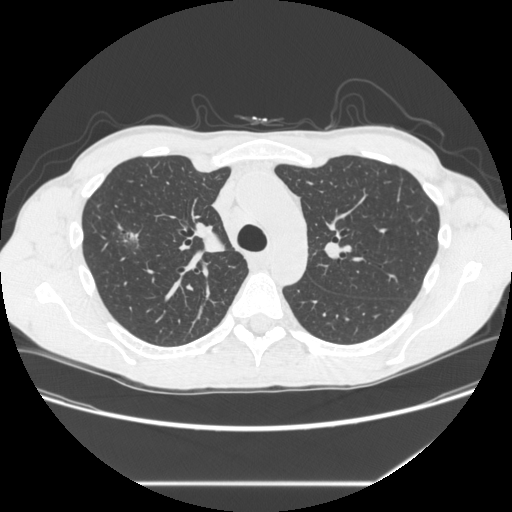
Axial chest CT slice 211 of 301 (counted from the lowest slice); 1.25 mm thick, image width 385 mm. Pulmonary nodule at left=126, top=231, right=140, bottom=242 (box = the union of the readers' outlines on this slice), outlined by all four readers; longest diameter on this slice 3.4–11.7 mm across the four outlines. Ratings across the readers, for the whole nodule: texture from 3/5 (part-solid) to 5/5 (solid) across the four readers; margin from 1/5 (indistinct) to 4/5 across the four readers; sphericity from 2/5 to 4/5 across the four readers; calcification absent from all four readers; internal structure split among the readers: soft tissue (two), air (two); subtlety 5/5, all four readers agreeing; malignancy likelihood 4–5/5 (the readers disagree). Scale key (1–5): texture non-solid→solid, margin indistinct→circumscribed, sphericity linear→round, subtlety extremely subtle→obvious, malignancy likelihood highly unlikely→highly suspicious of cancer. Box edges are in pixels from the top-left corner of the image.
Scan settings: 120 kVp, STANDARD reconstruction kernel.